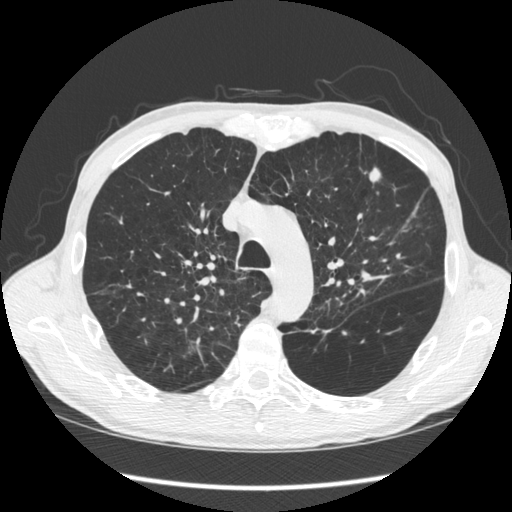
One axial slice (419 of 583, counting up from the lowest) of a chest CT acquired at 120 kVp with the STANDARD kernel; the image is 360 mm wide and the slice is 1.25 mm thick.
Pulmonary nodule outlined by all four readers; box left=369, top=164, right=382, bottom=183 (the union of the readers' outlines on this slice); median longest diameter on this slice 11.1 mm (readers' outlines 9.8–13.5 mm). Median ratings and the readers' spread, for the whole nodule: texture 5/5 (solid) from all four readers; median margin 4.5/5 (readers ranged 3/5 to 5/5 (circumscribed)); median sphericity 3/5 (ovoid) (readers ranged 2/5 to 5/5 (round)); calcification absent, all four readers agreeing; internal structure soft tissue, all four readers agreeing; subtlety 4.5/5 at the median of four readers, spread 3–5; median malignancy likelihood 4.5/5 (readers ranged 2–5). Scale key (1–5): texture non-solid→solid, margin indistinct→circumscribed, sphericity linear→round, subtlety extremely subtle→obvious, malignancy likelihood highly unlikely→highly suspicious of cancer. Box edges are in pixels from the top-left corner of the image.